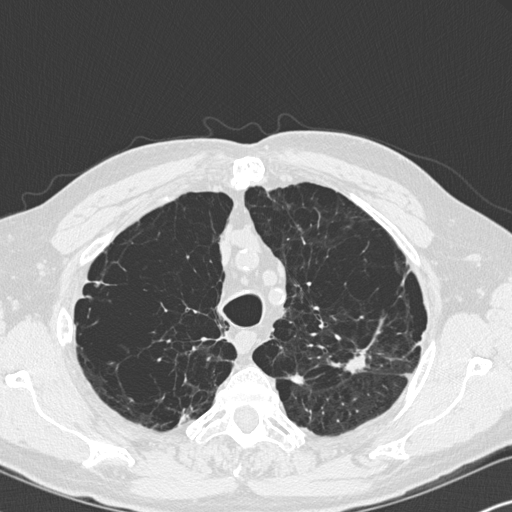
Slice 257/347 of a chest CT, counting up from the lowest; image width 320 mm, slice thickness 1.00 mm. Two pulmonary nodules are outlined on this slice; from the image's left to its right: (1) Pulmonary nodule at left=286, top=373, right=304, bottom=385 (box = the union of the readers' outlines on this slice), outlined by two of the four readers; median longest diameter on this slice 10.8 mm (readers' outlines 9.8–11.9 mm). Ratings, median across the readers with their spread, for the whole nodule: texture 5/5 (solid) from both readers; median margin 3/5 (readers ranged 2/5 to 4/5); median sphericity 3/5 (ovoid) (readers ranged 2/5 to 4/5); calcification absent, both readers agreeing; internal structure soft tissue from both readers; median subtlety 4.5/5 (readers ranged 4–5); malignancy likelihood 3/5, both readers agreeing. (2) Pulmonary nodule outlined by one of the four readers; box left=344, top=349, right=367, bottom=374 (that reader's outline on this slice); longest diameter on this slice 18.6 mm. Ratings by that reader, for the whole nodule: texture 5/5 (solid); margin 4/5; sphericity 3/5 (ovoid); calcification absent; internal structure soft tissue; subtlety 5/5; malignancy likelihood 4/5. Scale key (1–5): texture non-solid→solid, margin indistinct→circumscribed, sphericity linear→round, subtlety extremely subtle→obvious, malignancy likelihood highly unlikely→highly suspicious of cancer. Box edges are in pixels from the top-left corner of the image.
Scan settings: 120 kVp, B45f reconstruction kernel.